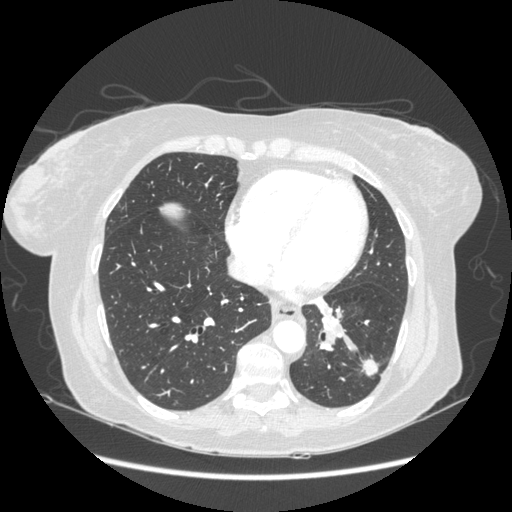
Axial chest CT slice 84 of 230 (counted from the lowest slice); tube voltage 120 kVp, convolution kernel STANDARD; slices 1.25 mm thick, image width 380 mm.
Pulmonary nodule outlined by all four readers; box left=360, top=355, right=379, bottom=377 (the union of the readers' outlines on this slice); median longest diameter on this slice 15.0 mm (readers' outlines 14.4–16.5 mm). Ratings, median across the readers with their spread, for the whole nodule: texture 5/5 (solid), all four readers agreeing; margin 4/5 at the median of four readers, spread 3/5 to 5/5 (circumscribed); median sphericity 3/5 (ovoid) (readers ranged 3/5 (ovoid) to 5/5 (round)); calcification absent from all four readers; internal structure soft tissue, all four readers agreeing; subtlety 5/5, all four readers agreeing; median malignancy likelihood 5/5 (readers ranged 3–5). Scale key (1–5): texture non-solid→solid, margin indistinct→circumscribed, sphericity linear→round, subtlety extremely subtle→obvious, malignancy likelihood highly unlikely→highly suspicious of cancer. Box edges are in pixels from the top-left corner of the image.